Chest CT, axial plane, 120 kVp, kernel STANDARD. Slice 35/119 from the bottom of the scan; thickness 2.50 mm; image width 380 mm.
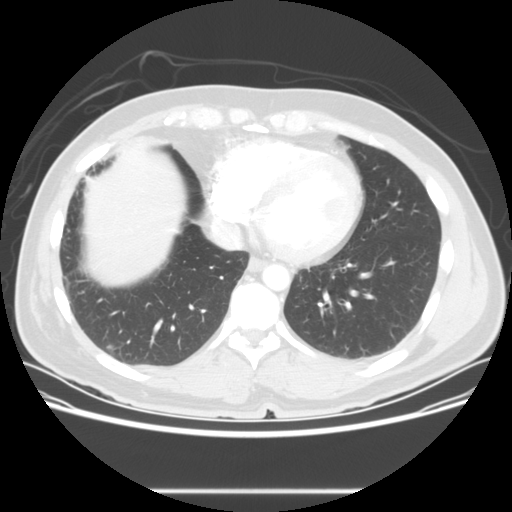
Pulmonary nodule at left=106, top=345, right=113, bottom=350 (box = the union of the readers' outlines on this slice), outlined by all four readers; longest diameter on this slice 4.1 mm on average over the four outlines (2.7–5.7 mm). Ratings, by the readers' most common answer with dissent counted, for the whole nodule: texture 5/5 (solid) from all four readers; most readers (three of four) put margin at 5/5 (circumscribed), others 3/5 (one); sphericity 5/5 (round) by two of four readers; the rest gave 3/5 (ovoid) (one), 4/5 (one); calcification absent, all four readers agreeing; internal structure soft tissue, all four readers agreeing; subtlety 3/5 by two of four readers; the rest gave 1/5 (one), 4/5 (one); malignancy likelihood 3/5 by three of four readers; the rest gave 2/5 (one). Scale key (1–5): texture non-solid→solid, margin indistinct→circumscribed, sphericity linear→round, subtlety extremely subtle→obvious, malignancy likelihood highly unlikely→highly suspicious of cancer. Box edges are in pixels from the top-left corner of the image.